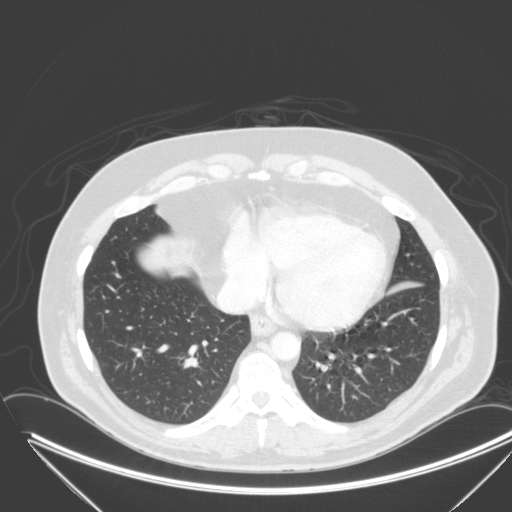
Slice 107/315 of a chest CT, counting up from the lowest; image width 425 mm, slice thickness 2.00 mm. Pulmonary nodule outlined by one of the four readers; box left=112, top=261, right=116, bottom=265 (that reader's outline on this slice); longest diameter on this slice 4.2 mm. That reader's ratings, for the whole nodule: texture 4/5; margin 5/5 (circumscribed); sphericity 5/5 (round); calcification absent; internal structure soft tissue; subtlety 5/5; malignancy likelihood 3/5. Scale key (1–5): texture non-solid→solid, margin indistinct→circumscribed, sphericity linear→round, subtlety extremely subtle→obvious, malignancy likelihood highly unlikely→highly suspicious of cancer. Box edges are in pixels from the top-left corner of the image.
Tube voltage 120 kVp; convolution kernel B.